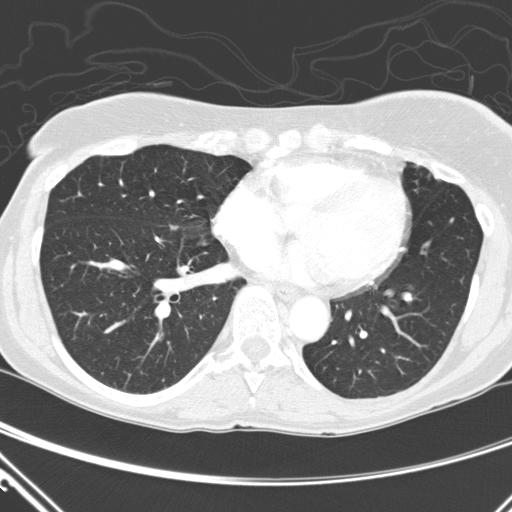
Slice 228/411 of a chest CT, counting up from the lowest; image width 335 mm, slice thickness 2.00 mm. None of the four readers outlined a nodule of 3 mm or more on this slice.
Tube voltage 120 kVp; convolution kernel D.